One axial slice (56 of 122, counting up from the lowest) of a chest CT acquired at 140 kVp with the BONE kernel; the image is 299 mm wide and the slice is 2.50 mm thick.
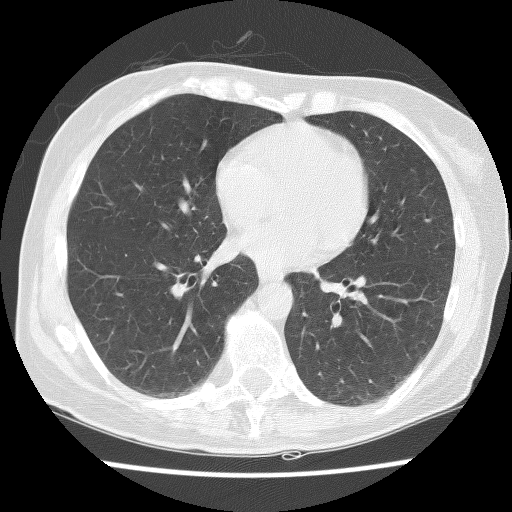
Pulmonary nodule, outlined by one of the four readers. Box on this slice left=409, top=168, right=415, bottom=171, that reader's outline on this slice; longest diameter on this slice 3.7 mm. That reader's ratings, for the whole nodule: texture 5/5 (solid); margin 5/5 (circumscribed); sphericity 3/5 (ovoid); calcification absent; internal structure soft tissue; subtlety 3/5; malignancy likelihood 2/5. Scale key (1–5): texture non-solid→solid, margin indistinct→circumscribed, sphericity linear→round, subtlety extremely subtle→obvious, malignancy likelihood highly unlikely→highly suspicious of cancer. Box edges are in pixels from the top-left corner of the image.